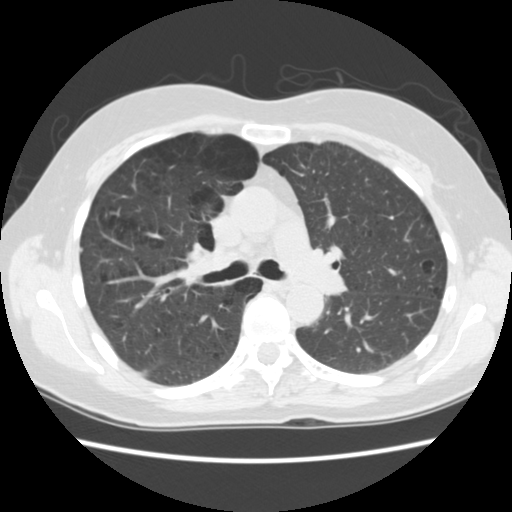
Axial chest CT slice 94 of 156 (counted from the lowest slice); tube voltage 120 kVp, convolution kernel STANDARD; slices 2.50 mm thick, image width 330 mm.
Pulmonary nodule outlined by one of the four readers; box left=80, top=248, right=83, bottom=252 (that reader's outline on this slice); longest diameter on this slice 2.9 mm. Ratings by that reader, for the whole nodule: texture 5/5 (solid); margin 5/5 (circumscribed); sphericity 4/5; calcification absent; internal structure soft tissue; subtlety 5/5; malignancy likelihood 2/5. Scale key (1–5): texture non-solid→solid, margin indistinct→circumscribed, sphericity linear→round, subtlety extremely subtle→obvious, malignancy likelihood highly unlikely→highly suspicious of cancer. Box edges are in pixels from the top-left corner of the image.